Axial chest CT slice 86 of 109 (counted from the lowest slice); tube voltage 135 kVp, convolution kernel FC01; slices 3.00 mm thick, image width 369 mm.
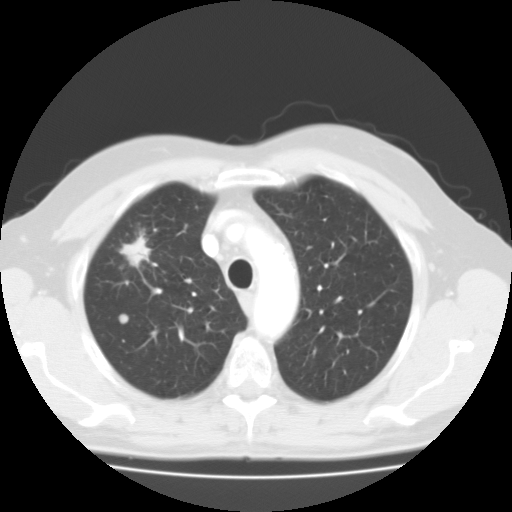
Two pulmonary nodules are outlined on this slice; from the image's left to its right: (1) Pulmonary nodule outlined by all four readers; box left=118, top=313, right=129, bottom=325 (the union of the readers' outlines on this slice); longest diameter on this slice 8.7 mm on average over the four outlines (7.8–9.8 mm). The readers' prevailing ratings and who disagreed, for the whole nodule: most readers (three of four) put texture at 5/5 (solid), others 2/5 (one); margin split among the readers: 3/5 (two), 5/5 (circumscribed) (two); sphericity 5/5 (round) by two of four readers; the rest gave 3/5 (ovoid) (one), 4/5 (one); calcification absent, all four readers agreeing; internal structure soft tissue from all four readers; subtlety split among the readers: 3/5 (two), 5/5 (two); most readers (three of four) put malignancy likelihood at 2/5, others 3/5 (one). (2) Pulmonary nodule at left=119, top=231, right=152, bottom=268 (box = the union of the readers' outlines on this slice), outlined by three of the four readers; median longest diameter on this slice 25.0 mm (readers' outlines 25.0–27.1 mm). Ratings, median across the readers with their spread, for the whole nodule: median texture 5/5 (solid) (readers ranged 4/5 to 5/5 (solid)); median margin 4/5 (readers ranged 1/5 (indistinct) to 4/5); median sphericity 2/5 (readers ranged 2/5 to 3/5 (ovoid)); calcification absent from all three readers; internal structure soft tissue, all three readers agreeing; subtlety 5/5, all three readers agreeing; median malignancy likelihood 3/5 (readers ranged 3–5). Scale key (1–5): texture non-solid→solid, margin indistinct→circumscribed, sphericity linear→round, subtlety extremely subtle→obvious, malignancy likelihood highly unlikely→highly suspicious of cancer. Box edges are in pixels from the top-left corner of the image.